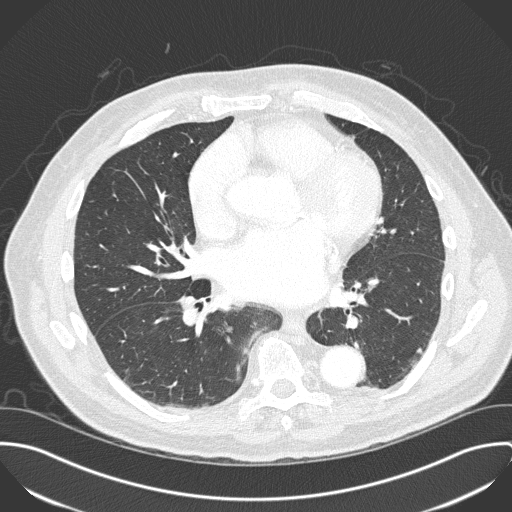
One axial slice (152 of 330, counting up from the lowest) of a chest CT acquired at 120 kVp with the B45f kernel; the image is 390 mm wide and the slice is 1.00 mm thick.
Pulmonary nodule outlined by three of the four readers; box left=416, top=347, right=422, bottom=354 (the union of the readers' outlines on this slice); the three outlines give a longest diameter on this slice between 4.4 and 6.5 mm. The readers' ratings, as ranges where they differ, for the whole nodule: texture from 4/5 to 5/5 (solid) across the three readers; margin from 2/5 to 4/5 across the three readers; sphericity from 2/5 to 4/5 across the three readers; calcification absent from all three readers; internal structure soft tissue from all three readers; subtlety 3–4/5 (the readers disagree); malignancy likelihood 2–3/5 (the readers disagree). Scale key (1–5): texture non-solid→solid, margin indistinct→circumscribed, sphericity linear→round, subtlety extremely subtle→obvious, malignancy likelihood highly unlikely→highly suspicious of cancer. Box edges are in pixels from the top-left corner of the image.